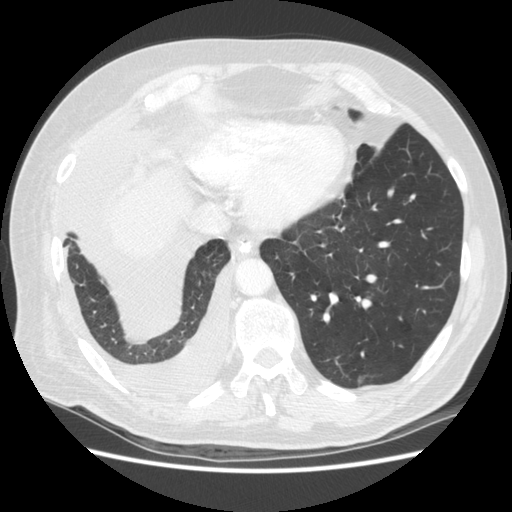
Chest CT, axial plane, 120 kVp, kernel STANDARD. Slice 101/295 from the bottom of the scan; thickness 2.50 mm; image width 360 mm.
Pulmonary nodule, outlined by one of the four readers. Box on this slice left=357, top=376, right=364, bottom=384, that reader's outline on this slice; longest diameter on this slice 6.5 mm. That reader's ratings, for the whole nodule: texture 2/5; margin 3/5; sphericity 3/5 (ovoid); calcification absent; internal structure soft tissue; subtlety 5/5; malignancy likelihood 3/5. Scale key (1–5): texture non-solid→solid, margin indistinct→circumscribed, sphericity linear→round, subtlety extremely subtle→obvious, malignancy likelihood highly unlikely→highly suspicious of cancer. Box edges are in pixels from the top-left corner of the image.